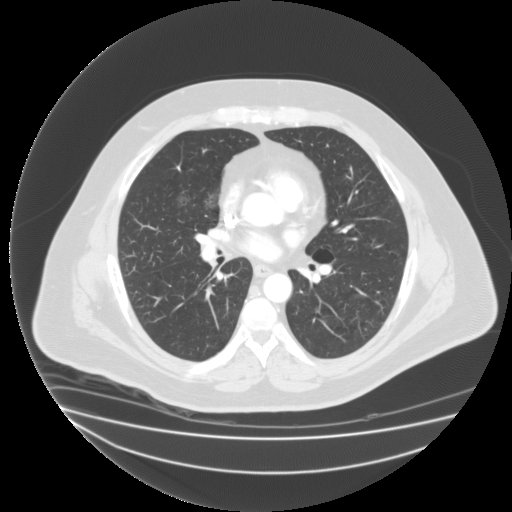
This is axial slice 99 of 183 (slice 1 is the lowest) of a chest CT; the image is 484 mm wide and the slice is 2.00 mm thick. Two pulmonary nodules are outlined on this slice; from the image's left to its right: (1) Pulmonary nodule at left=176, top=195, right=190, bottom=207 (box = the union of the readers' outlines on this slice), outlined by two of the four readers; median longest diameter on this slice 13.3 mm (readers' outlines 12.9–13.6 mm). Median ratings and the readers' spread, for the whole nodule: texture 1/5 (non-solid), both readers agreeing; margin 1/5 (indistinct), both readers agreeing; sphericity 4/5 from both readers; calcification absent from both readers; internal structure split among the readers: soft tissue (one), fluid (one); subtlety 3/5 at the median of two readers, spread 2–4; malignancy likelihood 3/5 from both readers. (2) Pulmonary nodule outlined by three of the four readers; box left=202, top=190, right=219, bottom=211 (the union of the readers' outlines on this slice); longest diameter on this slice 21.0–22.3 mm across the three outlines. Ratings across the readers, for the whole nodule: texture 1/5 (non-solid), all three readers agreeing; margin from 2/5 to 3/5 across the three readers; sphericity from 3/5 (ovoid) to 4/5 across the three readers; calcification absent, all three readers agreeing; internal structure: soft tissue (two), fluid (one); subtlety rated between 2 and 5 out of 5 by the three readers; malignancy likelihood from 3/5 to 4/5 across the three readers. Scale key (1–5): texture non-solid→solid, margin indistinct→circumscribed, sphericity linear→round, subtlety extremely subtle→obvious, malignancy likelihood highly unlikely→highly suspicious of cancer. Box edges are in pixels from the top-left corner of the image.
Acquired at 135 kVp and reconstructed with the FC03 kernel.